Axial chest CT slice 439 of 633 (counted from the lowest slice); tube voltage 120 kVp, convolution kernel B30f; slices 0.60 mm thick, image width 277 mm.
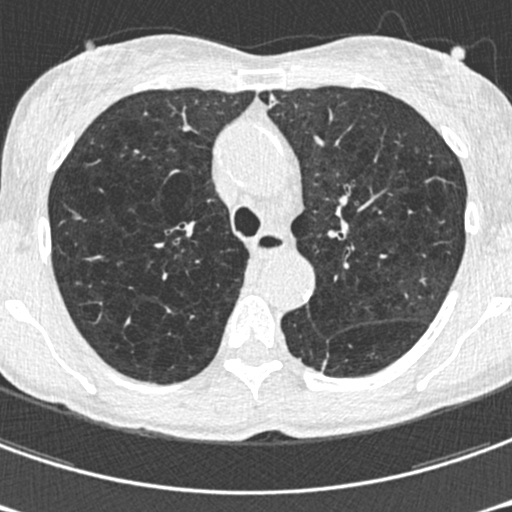
Pulmonary nodule, outlined by one of the four readers. Box on this slice left=323, top=360, right=326, bottom=369, that reader's outline on this slice; longest diameter on this slice 5.1 mm. That reader's ratings, for the whole nodule: texture 5/5 (solid); margin 1/5 (indistinct); sphericity 2/5; calcification absent; internal structure soft tissue; subtlety 4/5; malignancy likelihood 3/5. Scale key (1–5): texture non-solid→solid, margin indistinct→circumscribed, sphericity linear→round, subtlety extremely subtle→obvious, malignancy likelihood highly unlikely→highly suspicious of cancer. Box edges are in pixels from the top-left corner of the image.